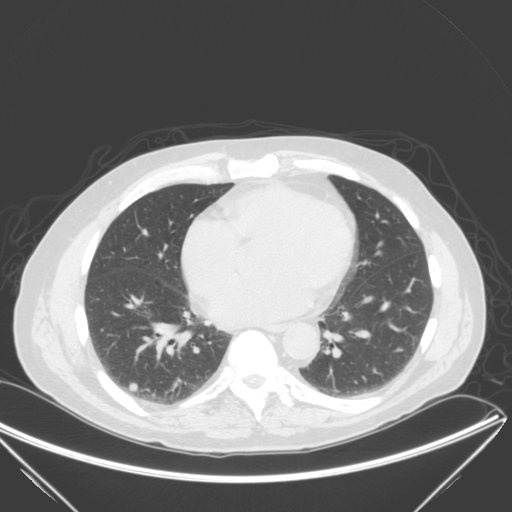
Chest CT, axial plane, 120 kVp, kernel B. Slice 96/280 from the bottom of the scan; thickness 2.00 mm; image width 412 mm.
Pulmonary nodule at left=127, top=382, right=138, bottom=393 (box = the union of the readers' outlines on this slice), outlined by all four readers; median longest diameter on this slice 8.2 mm (readers' outlines 6.9–10.8 mm). Median ratings and the readers' spread, for the whole nodule: texture 5/5 (solid), all four readers agreeing; margin 4/5 at the median of four readers, spread 4/5 to 5/5 (circumscribed); median sphericity 5/5 (round) (readers ranged 4/5 to 5/5 (round)); calcification absent, all four readers agreeing; internal structure soft tissue, all four readers agreeing; median subtlety 5/5 (readers ranged 4–5); median malignancy likelihood 3/5 (readers ranged 3–5). Scale key (1–5): texture non-solid→solid, margin indistinct→circumscribed, sphericity linear→round, subtlety extremely subtle→obvious, malignancy likelihood highly unlikely→highly suspicious of cancer. Box edges are in pixels from the top-left corner of the image.